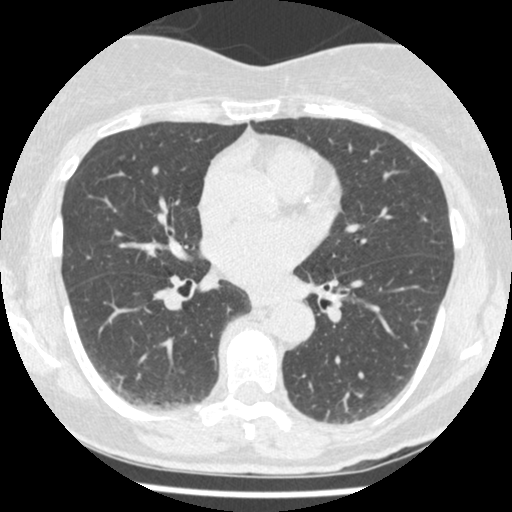
Axial slice 244 of 465 of a chest CT (slice 1 is the lowest), reconstructed with the STANDARD kernel at 120 kVp; 1.25 mm slice thickness and 300 mm image width.
Pulmonary nodule at left=117, top=154, right=126, bottom=162 (box = the union of the readers' outlines on this slice), outlined by two of the four readers; longest diameter on this slice 5.8 mm across the two outlines. Ratings across the readers, for the whole nodule: texture 5/5 (solid) from both readers; margin from 4/5 to 5/5 (circumscribed) across the two readers; sphericity from 3/5 (ovoid) to 5/5 (round) across the two readers; calcification absent, both readers agreeing; internal structure soft tissue from both readers; subtlety 4/5 from both readers; malignancy likelihood 3/5 from both readers. Scale key (1–5): texture non-solid→solid, margin indistinct→circumscribed, sphericity linear→round, subtlety extremely subtle→obvious, malignancy likelihood highly unlikely→highly suspicious of cancer. Box edges are in pixels from the top-left corner of the image.